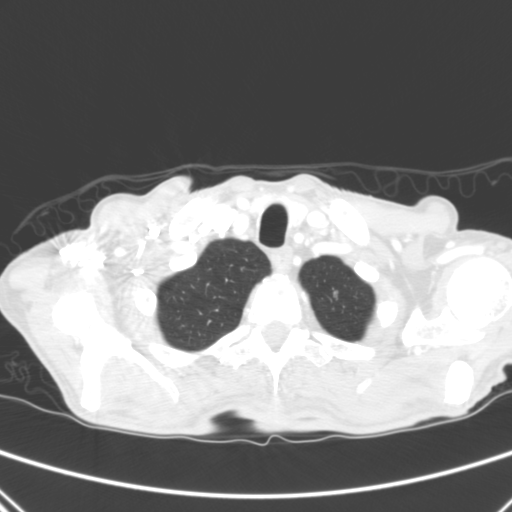
This is axial slice 268 of 290 (slice 1 is the lowest) of a chest CT; the image is 327 mm wide and the slice is 2.00 mm thick. Pulmonary nodule outlined by one of the four readers; box left=333, top=291, right=338, bottom=297 (that reader's outline on this slice); longest diameter on this slice 5.0 mm. Ratings by that reader, for the whole nodule: texture 5/5 (solid); margin 4/5; sphericity 3/5 (ovoid); calcification absent; internal structure soft tissue; subtlety 5/5; malignancy likelihood 3/5. Scale key (1–5): texture non-solid→solid, margin indistinct→circumscribed, sphericity linear→round, subtlety extremely subtle→obvious, malignancy likelihood highly unlikely→highly suspicious of cancer. Box edges are in pixels from the top-left corner of the image.
Acquired at 120 kVp and reconstructed with the B kernel.